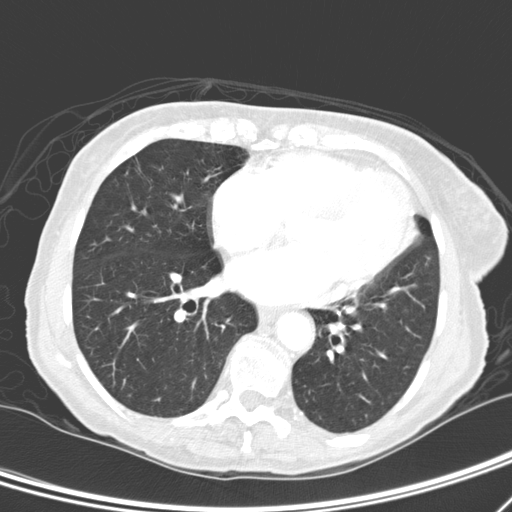
One axial slice (121 of 276, counting up from the lowest) of a chest CT acquired at 120 kVp with the D kernel; the image is 316 mm wide and the slice is 2.00 mm thick.
None of the four readers outlined a nodule of 3 mm or more on this slice.